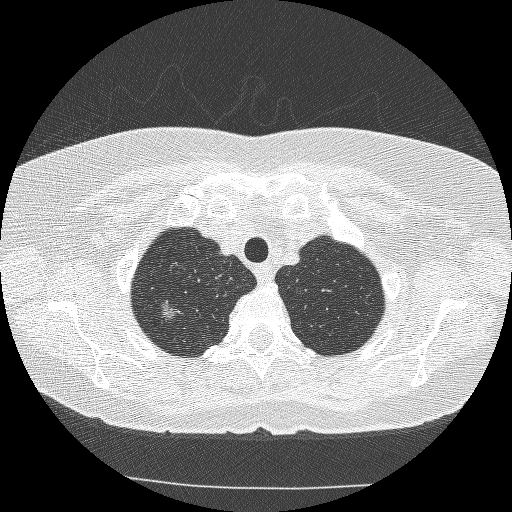
Axial chest CT slice 231 of 253 (counted from the lowest slice); tube voltage 120 kVp, convolution kernel BONE; slices 1.25 mm thick, image width 320 mm.
Pulmonary nodule outlined by all four readers; box left=160, top=300, right=184, bottom=321 (the union of the readers' outlines on this slice); longest diameter on this slice 13.0 mm on average over the four outlines (10.9–15.4 mm). Ratings, by the readers' most common answer with dissent counted, for the whole nodule: texture 1/5 (non-solid) by three of four readers; the rest gave 3/5 (part-solid) (one); margin 3/5 by two of four readers; the rest gave 2/5 (one), 4/5 (one); sphericity 4/5 by two of four readers; the rest gave 2/5 (one), 3/5 (ovoid) (one); calcification absent, all four readers agreeing; internal structure soft tissue from all four readers; subtlety 4/5 by two of four readers; the rest gave 3/5 (one), 5/5 (one); malignancy likelihood 4/5 by two of four readers; the rest gave 3/5 (one), 5/5 (one). Scale key (1–5): texture non-solid→solid, margin indistinct→circumscribed, sphericity linear→round, subtlety extremely subtle→obvious, malignancy likelihood highly unlikely→highly suspicious of cancer. Box edges are in pixels from the top-left corner of the image.